Chest CT, axial plane, 130 kVp, kernel B31s. Slice 35/109 from the bottom of the scan; thickness 3.00 mm; image width 322 mm.
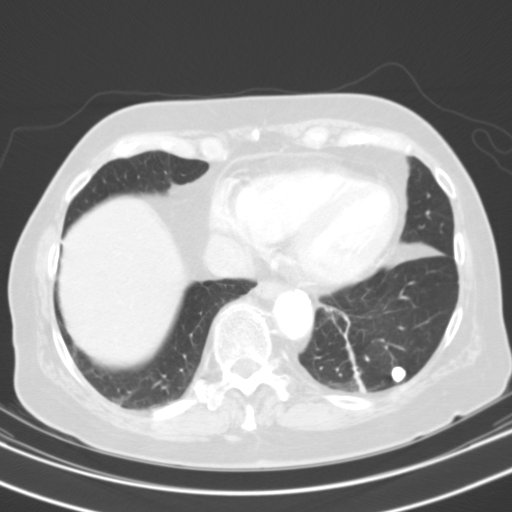
Pulmonary nodule outlined by all four readers; box left=391, top=366, right=407, bottom=383 (the union of the readers' outlines on this slice); longest diameter on this slice 10.8 mm on average over the four outlines (9.9–12.7 mm). The readers' prevailing ratings and who disagreed, for the whole nodule: texture 5/5 (solid) from all four readers; margin 5/5 (circumscribed) from all four readers; sphericity 5/5 (round) by three of four readers; the rest gave 4/5 (one); calcification solid calcification from all four readers; internal structure soft tissue, all four readers agreeing; subtlety 5/5, all four readers agreeing; malignancy likelihood 1/5, all four readers agreeing. Scale key (1–5): texture non-solid→solid, margin indistinct→circumscribed, sphericity linear→round, subtlety extremely subtle→obvious, malignancy likelihood highly unlikely→highly suspicious of cancer. Box edges are in pixels from the top-left corner of the image.